Axial chest CT slice 72 of 113 (counted from the lowest slice); tube voltage 120 kVp, convolution kernel STANDARD; slices 2.50 mm thick, image width 360 mm.
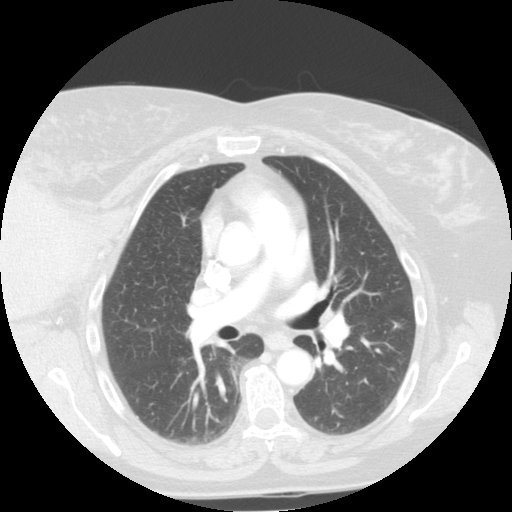
Pulmonary nodule outlined by all four readers, one of them on this slice; box left=226, top=386, right=231, bottom=391 (the one reader's outline on this slice); longest diameter on this slice 5.0 mm. Median ratings and the readers' spread, for the whole nodule: texture 5/5 (solid), all four readers agreeing; margin 5/5 (circumscribed) at the median of four readers, spread 4/5 to 5/5 (circumscribed); median sphericity 4/5 (readers ranged 3/5 (ovoid) to 5/5 (round)); calcification absent, all four readers agreeing; internal structure soft tissue, all four readers agreeing; median subtlety 3.5/5 (readers ranged 3–5); median malignancy likelihood 2.5/5 (readers ranged 2–3). Scale key (1–5): texture non-solid→solid, margin indistinct→circumscribed, sphericity linear→round, subtlety extremely subtle→obvious, malignancy likelihood highly unlikely→highly suspicious of cancer. Box edges are in pixels from the top-left corner of the image.